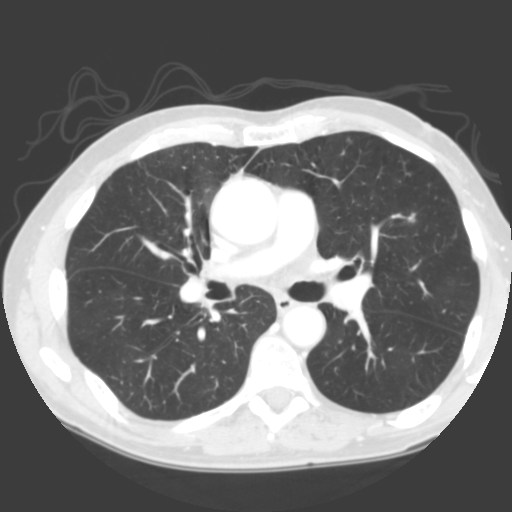
Axial slice 186 of 335 of a chest CT (slice 1 is the lowest), reconstructed with the B kernel at 120 kVp; 2.00 mm slice thickness and 319 mm image width.
Pulmonary nodule at left=406, top=213, right=416, bottom=224 (box = the union of the readers' outlines on this slice), outlined by three of the four readers; median longest diameter on this slice 7.1 mm (readers' outlines 6.2–7.1 mm). Ratings, median across the readers with their spread, for the whole nodule: median texture 4/5 (readers ranged 4/5 to 5/5 (solid)); margin 3/5 at the median of three readers, spread 2/5 to 4/5; sphericity 3/5 (ovoid) at the median of three readers, spread 3/5 (ovoid) to 4/5; calcification absent, all three readers agreeing; internal structure soft tissue from all three readers; median subtlety 3/5 (readers ranged 3–5); median malignancy likelihood 3/5 (readers ranged 2–4). Scale key (1–5): texture non-solid→solid, margin indistinct→circumscribed, sphericity linear→round, subtlety extremely subtle→obvious, malignancy likelihood highly unlikely→highly suspicious of cancer. Box edges are in pixels from the top-left corner of the image.